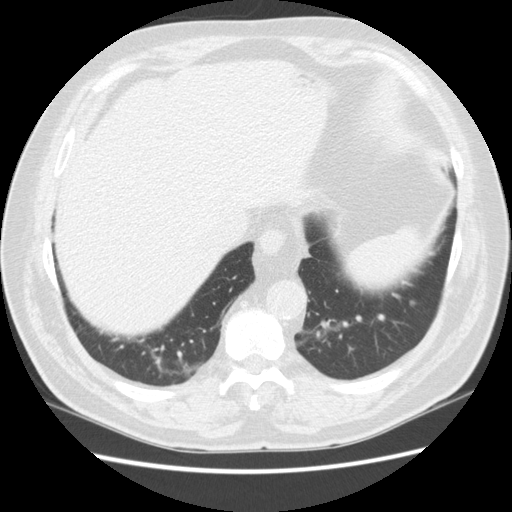
Axial slice 45 of 148 of a chest CT (slice 1 is the lowest), reconstructed with the STANDARD kernel at 120 kVp; 2.50 mm slice thickness and 360 mm image width.
Pulmonary nodule at left=409, top=300, right=416, bottom=306 (box = the union of the readers' outlines on this slice), outlined by two of the four readers; longest diameter on this slice 4.1 mm on average over the two outlines (2.9–5.4 mm). Ratings, by the readers' most common answer with dissent counted, for the whole nodule: texture 5/5 (solid), both readers agreeing; margin split among the readers: 2/5 (one), 4/5 (one); sphericity 5/5 (round), both readers agreeing; calcification absent, both readers agreeing; internal structure soft tissue, both readers agreeing; subtlety 3/5 from both readers; malignancy likelihood split among the readers: 2/5 (one), 3/5 (one). Scale key (1–5): texture non-solid→solid, margin indistinct→circumscribed, sphericity linear→round, subtlety extremely subtle→obvious, malignancy likelihood highly unlikely→highly suspicious of cancer. Box edges are in pixels from the top-left corner of the image.